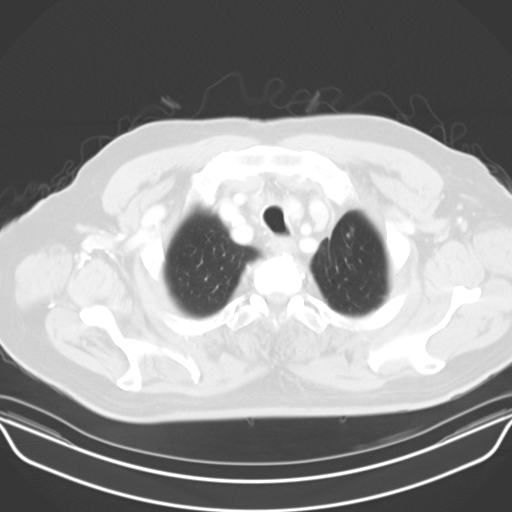
Axial slice 58 of 65 of a chest CT (slice 1 is the lowest), reconstructed with the B30s kernel at 130 kVp; 5.00 mm slice thickness and 396 mm image width.
Pulmonary nodule at left=347, top=252, right=350, bottom=256 (box = the one reader's outline on this slice), outlined by three of the four readers, one of them on this slice; longest diameter on this slice 3.9 mm. Ratings across the readers, for the whole nodule: texture 5/5 (solid), all three readers agreeing; margin 4/5, all three readers agreeing; sphericity from 3/5 (ovoid) to 5/5 (round) across the three readers; calcification absent from all three readers; internal structure soft tissue, all three readers agreeing; subtlety from 3/5 to 5/5 across the three readers; malignancy likelihood rated between 2 and 3 out of 5 by the three readers. Scale key (1–5): texture non-solid→solid, margin indistinct→circumscribed, sphericity linear→round, subtlety extremely subtle→obvious, malignancy likelihood highly unlikely→highly suspicious of cancer. Box edges are in pixels from the top-left corner of the image.